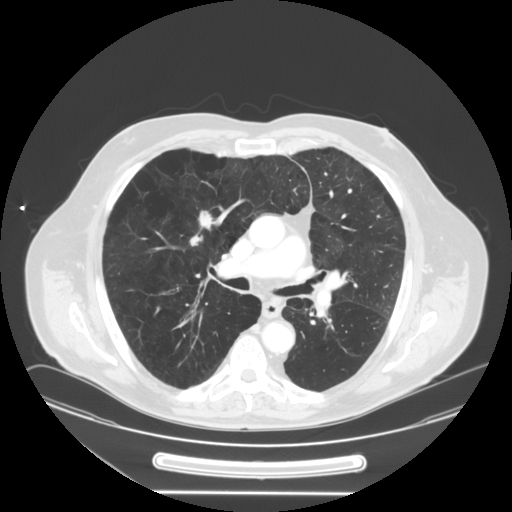
One axial slice (92 of 148, counting up from the lowest) of a chest CT acquired at 120 kVp with the STANDARD kernel; the image is 440 mm wide and the slice is 2.50 mm thick.
Pulmonary nodule, outlined three times (the source holds two more outlines, not used). Box on this slice left=188, top=209, right=213, bottom=248, the union of the readers' outlines on this slice; the three outlines give a longest diameter on this slice between 31.6 and 35.4 mm. Ratings across the readers, for the whole nodule: texture 5/5 (solid) from all three readers; margin from 2/5 to 5/5 (circumscribed) across the three readers; sphericity from 2/5 to 3/5 (ovoid) across the three readers; calcification absent from all three readers; internal structure soft tissue, all three readers agreeing; subtlety 5/5 from all three readers; malignancy likelihood from 3/5 to 5/5 across the three readers. Scale key (1–5): texture non-solid→solid, margin indistinct→circumscribed, sphericity linear→round, subtlety extremely subtle→obvious, malignancy likelihood highly unlikely→highly suspicious of cancer. Box edges are in pixels from the top-left corner of the image.